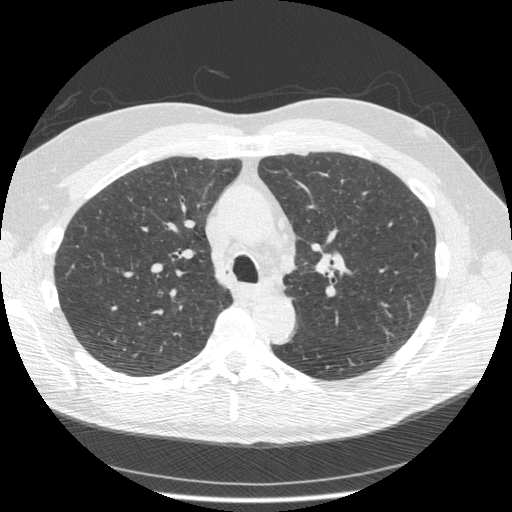
Slice 356/545 of a chest CT, counting up from the lowest; image width 360 mm, slice thickness 1.25 mm. This slice carries no reader outline of a nodule 3 mm or larger.
Scan settings: 120 kVp, STANDARD reconstruction kernel.